One axial slice (120 of 238, counting up from the lowest) of a chest CT acquired at 120 kVp with the BONE kernel; the image is 360 mm wide and the slice is 1.25 mm thick.
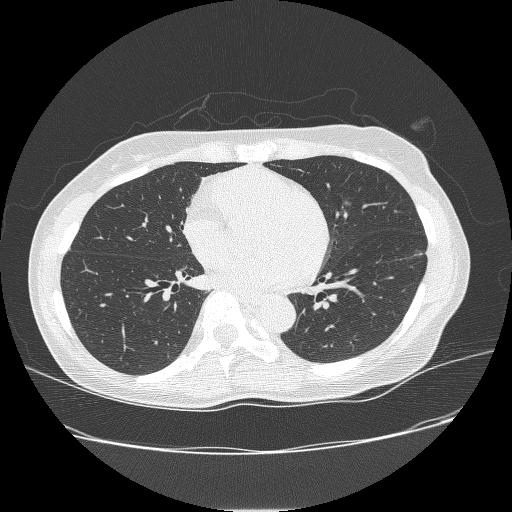
Pulmonary nodule outlined by three of the four readers, two of them on this slice; box left=342, top=201, right=353, bottom=206 (the union of the readers' outlines on this slice); the two outlines give a longest diameter on this slice between 6.0 and 8.0 mm. The readers' ratings, as ranges where they differ, for the whole nodule: texture 1/5 (non-solid) from all three readers; margin 1/5 (indistinct), all three readers agreeing; sphericity from 4/5 to 5/5 (round) across the three readers; calcification absent from all three readers; internal structure soft tissue, all three readers agreeing; subtlety rated between 2 and 4 out of 5 by the three readers; malignancy likelihood from 3/5 to 4/5 across the three readers. Scale key (1–5): texture non-solid→solid, margin indistinct→circumscribed, sphericity linear→round, subtlety extremely subtle→obvious, malignancy likelihood highly unlikely→highly suspicious of cancer. Box edges are in pixels from the top-left corner of the image.